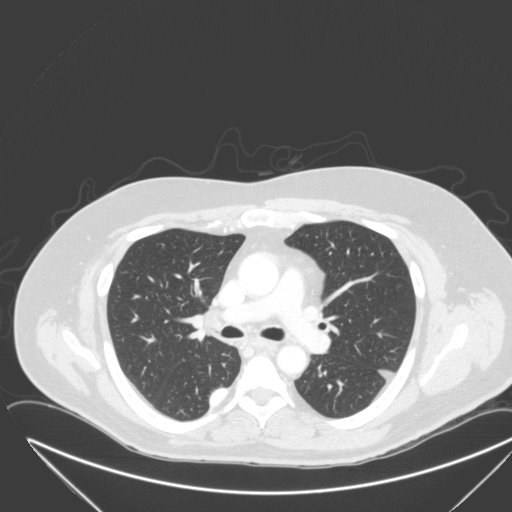
One axial slice (196 of 315, counting up from the lowest) of a chest CT acquired at 120 kVp with the B kernel; the image is 425 mm wide and the slice is 2.00 mm thick.
Pulmonary nodule, outlined by one of the four readers. Box on this slice left=210, top=388, right=226, bottom=406, that reader's outline on this slice; longest diameter on this slice 18.8 mm. That reader's ratings, for the whole nodule: texture 5/5 (solid); margin 4/5; sphericity 2/5; calcification absent; internal structure soft tissue; subtlety 5/5; malignancy likelihood 4/5. Scale key (1–5): texture non-solid→solid, margin indistinct→circumscribed, sphericity linear→round, subtlety extremely subtle→obvious, malignancy likelihood highly unlikely→highly suspicious of cancer. Box edges are in pixels from the top-left corner of the image.